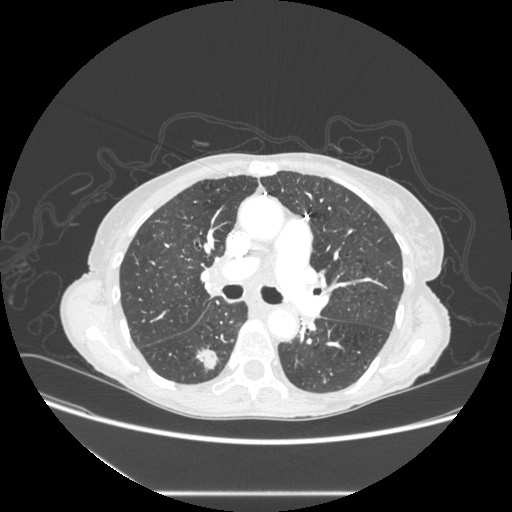
Axial chest CT slice 179 of 289 (counted from the lowest slice); tube voltage 120 kVp, convolution kernel STANDARD; slices 1.25 mm thick, image width 391 mm.
Pulmonary nodule at left=196, top=346, right=219, bottom=371 (box = the union of the readers' outlines on this slice), outlined by all four readers; median longest diameter on this slice 19.2 mm (readers' outlines 19.0–20.0 mm). Median ratings and the readers' spread, for the whole nodule: texture 4.5/5 at the median of four readers, spread 4/5 to 5/5 (solid); margin 4/5 from all four readers; median sphericity 3/5 (ovoid) (readers ranged 3/5 (ovoid) to 5/5 (round)); calcification absent, all four readers agreeing; internal structure soft tissue from all four readers; subtlety 5/5 at the median of four readers, spread 4–5; median malignancy likelihood 4.5/5 (readers ranged 3–5). Scale key (1–5): texture non-solid→solid, margin indistinct→circumscribed, sphericity linear→round, subtlety extremely subtle→obvious, malignancy likelihood highly unlikely→highly suspicious of cancer. Box edges are in pixels from the top-left corner of the image.